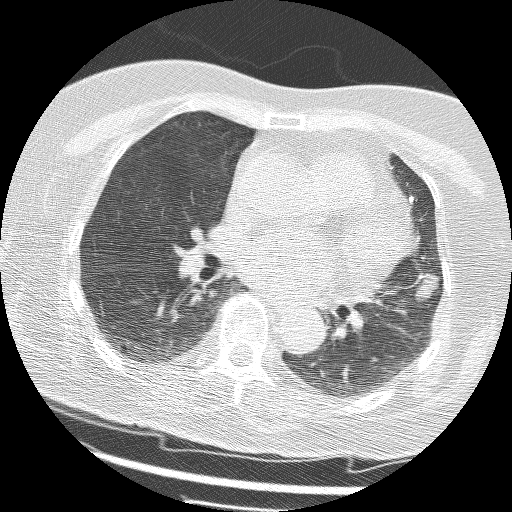
Slice 72/161 of a chest CT, counting up from the lowest; image width 281 mm, slice thickness 1.25 mm. Two pulmonary nodules are outlined on this slice; from the image's left to its right: (1) Pulmonary nodule outlined by one of the four readers; box left=409, top=196, right=414, bottom=203 (that reader's outline on this slice); longest diameter on this slice 4.0 mm. That reader's ratings, for the whole nodule: texture 5/5 (solid); margin 5/5 (circumscribed); sphericity 5/5 (round); calcification solid calcification; internal structure soft tissue; subtlety 4/5; malignancy likelihood 1/5. (2) Pulmonary nodule, outlined by all four readers. Box on this slice left=413, top=273, right=442, bottom=304, the union of the readers' outlines on this slice; the four outlines give a longest diameter on this slice between 17.1 and 19.5 mm. The readers' ratings, as ranges where they differ, for the whole nodule: texture 5/5 (solid), all four readers agreeing; margin from 3/5 to 5/5 (circumscribed) across the four readers; sphericity from 3/5 (ovoid) to 4/5 across the four readers; calcification absent, all four readers agreeing; internal structure soft tissue from all four readers; subtlety 5/5 from all four readers; malignancy likelihood 5/5, all four readers agreeing. Scale key (1–5): texture non-solid→solid, margin indistinct→circumscribed, sphericity linear→round, subtlety extremely subtle→obvious, malignancy likelihood highly unlikely→highly suspicious of cancer. Box edges are in pixels from the top-left corner of the image.
Scan settings: 120 kVp, BONE reconstruction kernel.